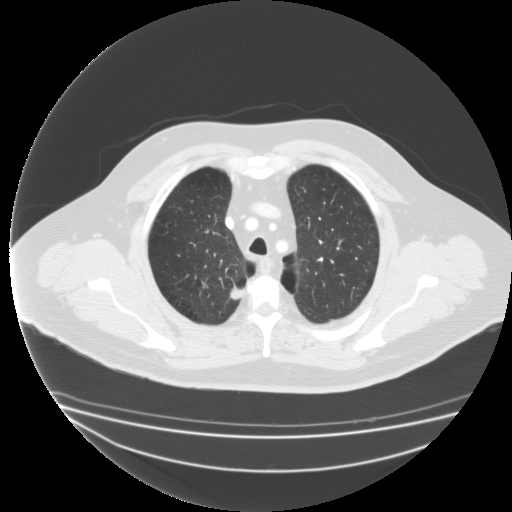
Axial chest CT slice 151 of 183 (counted from the lowest slice); 2.00 mm thick, image width 484 mm. Pulmonary nodule outlined by three of the four readers; box left=228, top=285, right=242, bottom=301 (the union of the readers' outlines on this slice); longest diameter on this slice 13.1–15.0 mm across the three outlines. The readers' ratings, as ranges where they differ, for the whole nodule: texture 5/5 (solid), all three readers agreeing; margin from 3/5 to 4/5 across the three readers; sphericity 4/5, all three readers agreeing; calcification absent, all three readers agreeing; internal structure soft tissue from all three readers; subtlety rated between 4 and 5 out of 5 by the three readers; malignancy likelihood 4/5, all three readers agreeing. Scale key (1–5): texture non-solid→solid, margin indistinct→circumscribed, sphericity linear→round, subtlety extremely subtle→obvious, malignancy likelihood highly unlikely→highly suspicious of cancer. Box edges are in pixels from the top-left corner of the image.
Acquired at 135 kVp and reconstructed with the FC03 kernel.